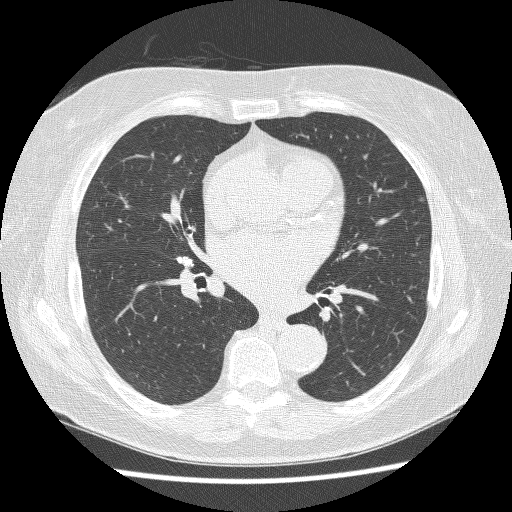
Axial chest CT slice 130 of 229 (counted from the lowest slice); tube voltage 120 kVp, convolution kernel BONE; slices 1.25 mm thick, image width 335 mm.
Pulmonary nodule at left=417, top=196, right=427, bottom=204 (box = the union of the readers' outlines on this slice), outlined by all four readers; longest diameter on this slice 5.8 mm on average over the four outlines (4.4–6.7 mm). The readers' prevailing ratings and who disagreed, for the whole nodule: texture 1/5 (non-solid) by three of four readers; the rest gave 2/5 (one); margin 4/5 by two of four readers; the rest gave 2/5 (one), 3/5 (one); sphericity 4/5, all four readers agreeing; calcification absent, all four readers agreeing; internal structure soft tissue, all four readers agreeing; subtlety 1/5 by two of four readers; the rest gave 2/5 (one), 3/5 (one); malignancy likelihood 3/5 by three of four readers; the rest gave 4/5 (one). Scale key (1–5): texture non-solid→solid, margin indistinct→circumscribed, sphericity linear→round, subtlety extremely subtle→obvious, malignancy likelihood highly unlikely→highly suspicious of cancer. Box edges are in pixels from the top-left corner of the image.